Axial slice 143 of 238 of a chest CT (slice 1 is the lowest), reconstructed with the LUNG kernel at 120 kVp; 1.25 mm slice thickness and 380 mm image width.
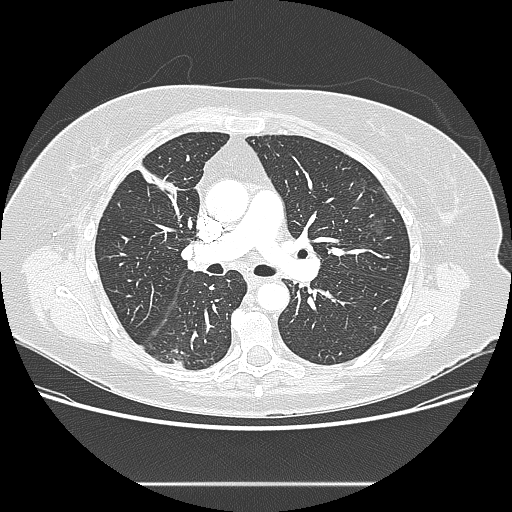
Pulmonary nodule, outlined by all four readers. Box on this slice left=171, top=359, right=185, bottom=369, the union of the readers' outlines on this slice; median longest diameter on this slice 9.1 mm (readers' outlines 7.4–11.0 mm). Ratings, median across the readers with their spread, for the whole nodule: texture 5/5 (solid) from all four readers; median margin 5/5 (circumscribed) (readers ranged 4/5 to 5/5 (circumscribed)); median sphericity 5/5 (round) (readers ranged 3/5 (ovoid) to 5/5 (round)); calcification absent from all four readers; internal structure soft tissue from all four readers; median subtlety 4.5/5 (readers ranged 3–5); median malignancy likelihood 3/5 (readers ranged 2–4). Scale key (1–5): texture non-solid→solid, margin indistinct→circumscribed, sphericity linear→round, subtlety extremely subtle→obvious, malignancy likelihood highly unlikely→highly suspicious of cancer. Box edges are in pixels from the top-left corner of the image.